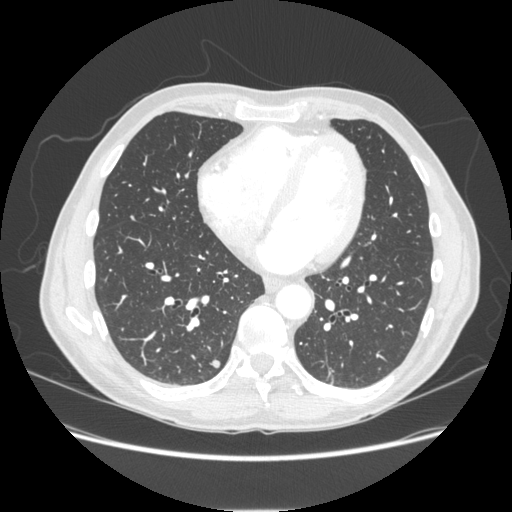
Chest CT, axial plane, 120 kVp, kernel STANDARD. Slice 93/253 from the bottom of the scan; thickness 1.25 mm; image width 380 mm.
Pulmonary nodule, outlined by all four readers. Box on this slice left=211, top=359, right=220, bottom=368, the union of the readers' outlines on this slice; median longest diameter on this slice 7.5 mm (readers' outlines 7.0–7.6 mm). Median ratings and the readers' spread, for the whole nodule: texture 5/5 (solid) from all four readers; median margin 5/5 (circumscribed) (readers ranged 4/5 to 5/5 (circumscribed)); sphericity 4.5/5 at the median of four readers, spread 4/5 to 5/5 (round); calcification absent, all four readers agreeing; internal structure soft tissue, all four readers agreeing; median subtlety 3.5/5 (readers ranged 3–4); median malignancy likelihood 2.5/5 (readers ranged 2–4). Scale key (1–5): texture non-solid→solid, margin indistinct→circumscribed, sphericity linear→round, subtlety extremely subtle→obvious, malignancy likelihood highly unlikely→highly suspicious of cancer. Box edges are in pixels from the top-left corner of the image.